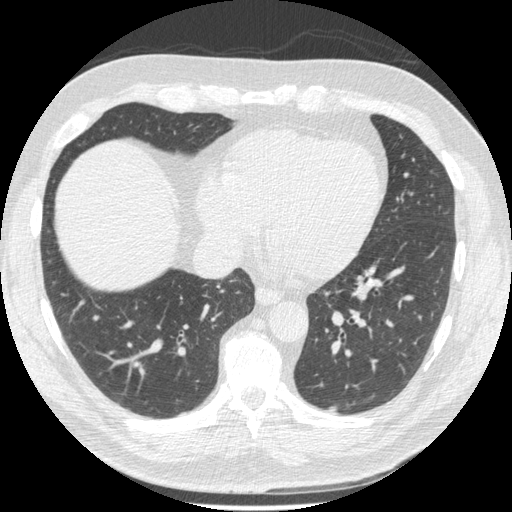
One axial slice (210 of 557, counting up from the lowest) of a chest CT acquired at 120 kVp with the STANDARD kernel; the image is 360 mm wide and the slice is 1.25 mm thick.
Pulmonary nodule at left=328, top=405, right=338, bottom=412 (box = the union of the readers' outlines on this slice), outlined by two of the four readers; longest diameter on this slice 6.0–7.3 mm across the two outlines. Ratings across the readers, for the whole nodule: texture 5/5 (solid) from both readers; margin 3/5 from both readers; sphericity 3/5 (ovoid) from both readers; calcification absent from both readers; internal structure soft tissue from both readers; subtlety 3/5, both readers agreeing; malignancy likelihood from 1/5 to 3/5 across the two readers. Scale key (1–5): texture non-solid→solid, margin indistinct→circumscribed, sphericity linear→round, subtlety extremely subtle→obvious, malignancy likelihood highly unlikely→highly suspicious of cancer. Box edges are in pixels from the top-left corner of the image.